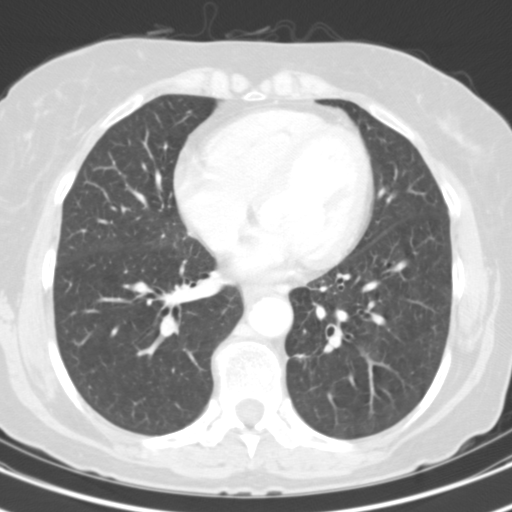
Axial slice 54 of 115 of a chest CT (slice 1 is the lowest), reconstructed with the B31s kernel at 130 kVp; 3.00 mm slice thickness and 298 mm image width.
No nodule 3 mm or larger was outlined here by any reader.